Chest CT, axial plane, 120 kVp, kernel STANDARD. Slice 292/471 from the bottom of the scan; thickness 1.25 mm; image width 300 mm.
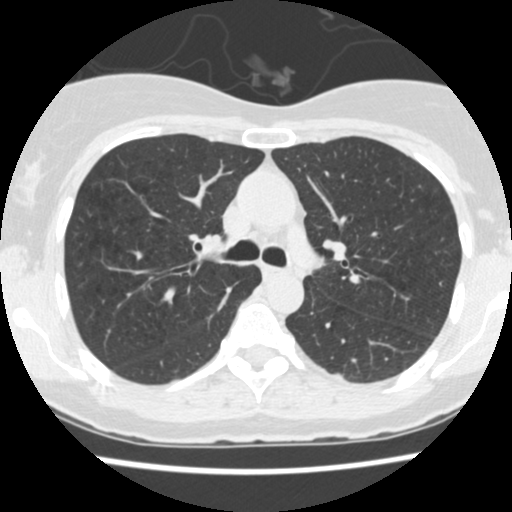
This slice carries no reader outline of a nodule 3 mm or larger.